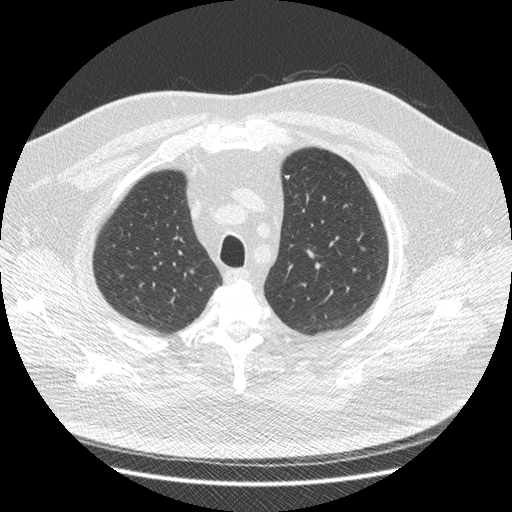
Chest CT, axial plane, 120 kVp, kernel STANDARD. Slice 350/426 from the bottom of the scan; thickness 1.25 mm; image width 380 mm.
Pulmonary nodule, outlined by three of the four readers. Box on this slice left=284, top=175, right=290, bottom=180, the union of the readers' outlines on this slice; longest diameter on this slice 4.3 mm on average over the three outlines (3.3–4.8 mm). The readers' prevailing ratings and who disagreed, for the whole nodule: texture 5/5 (solid), all three readers agreeing; margin 5/5 (circumscribed) from all three readers; sphericity 4/5 by two of three readers; the rest gave 2/5 (one); calcification solid calcification, all three readers agreeing; internal structure soft tissue from all three readers; most readers (two of three) put subtlety at 5/5, others 4/5 (one); malignancy likelihood 1/5, all three readers agreeing. Scale key (1–5): texture non-solid→solid, margin indistinct→circumscribed, sphericity linear→round, subtlety extremely subtle→obvious, malignancy likelihood highly unlikely→highly suspicious of cancer. Box edges are in pixels from the top-left corner of the image.